One axial slice (67 of 111, counting up from the lowest) of a chest CT acquired at 135 kVp with the FC01 kernel; the image is 385 mm wide and the slice is 3.00 mm thick.
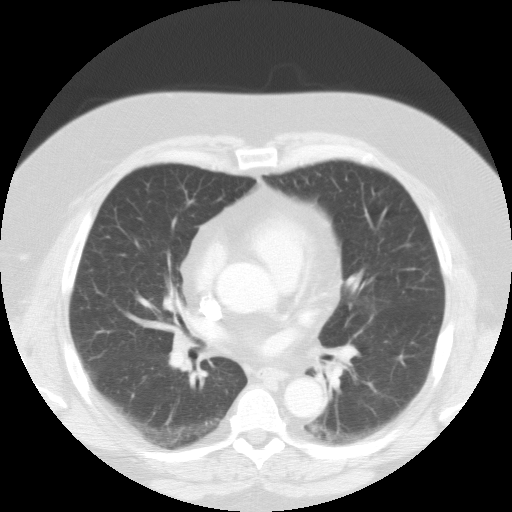
No nodule of 3 mm or larger was outlined by any of the four readers on this slice.